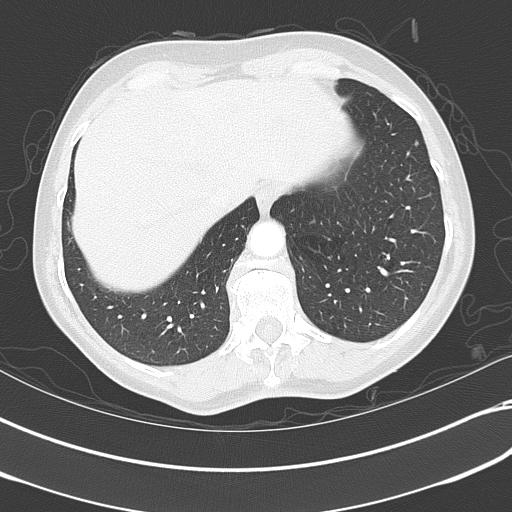
Slice 109/351 of a chest CT, counting up from the lowest; image width 329 mm, slice thickness 2.00 mm. Pulmonary nodule at left=415, top=141, right=418, bottom=146 (box = that reader's outline on this slice), outlined by one of the four readers; longest diameter on this slice 3.5 mm. That reader's ratings, for the whole nodule: texture 5/5 (solid); margin 5/5 (circumscribed); sphericity 5/5 (round); calcification absent; internal structure soft tissue; subtlety 1/5; malignancy likelihood 2/5. Scale key (1–5): texture non-solid→solid, margin indistinct→circumscribed, sphericity linear→round, subtlety extremely subtle→obvious, malignancy likelihood highly unlikely→highly suspicious of cancer. Box edges are in pixels from the top-left corner of the image.
Tube voltage 120 kVp; convolution kernel B70f.